Chest CT, axial plane, 120 kVp, kernel STANDARD. Slice 267/477 from the bottom of the scan; thickness 1.25 mm; image width 360 mm.
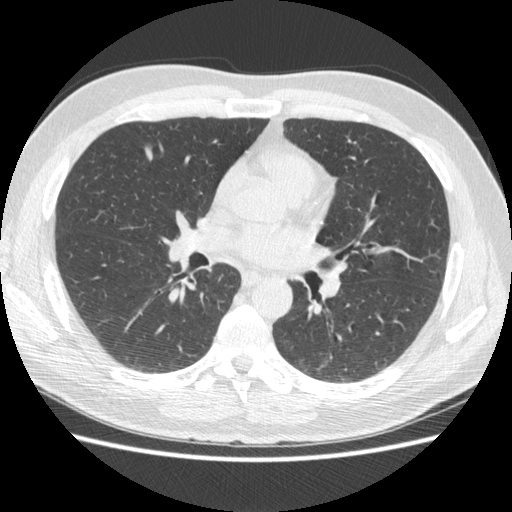
Pulmonary nodule, outlined by three of the four readers. Box on this slice left=141, top=143, right=154, bottom=162, the union of the readers' outlines on this slice; longest diameter on this slice 11.4–13.8 mm across the three outlines. Ratings across the readers, for the whole nodule: texture 5/5 (solid) from all three readers; margin from 4/5 to 5/5 (circumscribed) across the three readers; sphericity from 2/5 to 5/5 (round) across the three readers; calcification absent, all three readers agreeing; internal structure soft tissue, all three readers agreeing; subtlety from 3/5 to 5/5 across the three readers; malignancy likelihood from 2/5 to 3/5 across the three readers. Scale key (1–5): texture non-solid→solid, margin indistinct→circumscribed, sphericity linear→round, subtlety extremely subtle→obvious, malignancy likelihood highly unlikely→highly suspicious of cancer. Box edges are in pixels from the top-left corner of the image.